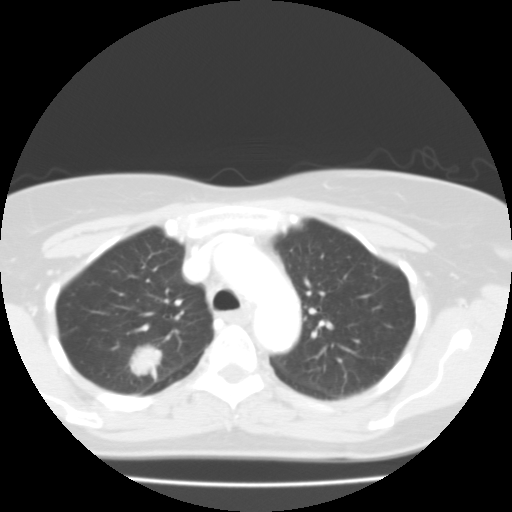
Chest CT, axial plane, 135 kVp, kernel FC01. Slice 71/99 from the bottom of the scan; thickness 3.00 mm; image width 300 mm.
Pulmonary nodule at left=128, top=342, right=163, bottom=382 (box = the union of the readers' outlines on this slice), outlined by all four readers; longest diameter on this slice 22.8 mm on average over the four outlines (21.0–24.4 mm). Ratings, by the readers' most common answer with dissent counted, for the whole nodule: texture 5/5 (solid), all four readers agreeing; most readers (three of four) put margin at 4/5, others 5/5 (circumscribed) (one); sphericity split among the readers: 4/5 (two), 5/5 (round) (two); calcification absent, all four readers agreeing; internal structure soft tissue, all four readers agreeing; most readers (three of four) put subtlety at 5/5, others 3/5 (one); malignancy likelihood 5/5 by two of four readers; the rest gave 2/5 (one), 3/5 (one). Scale key (1–5): texture non-solid→solid, margin indistinct→circumscribed, sphericity linear→round, subtlety extremely subtle→obvious, malignancy likelihood highly unlikely→highly suspicious of cancer. Box edges are in pixels from the top-left corner of the image.